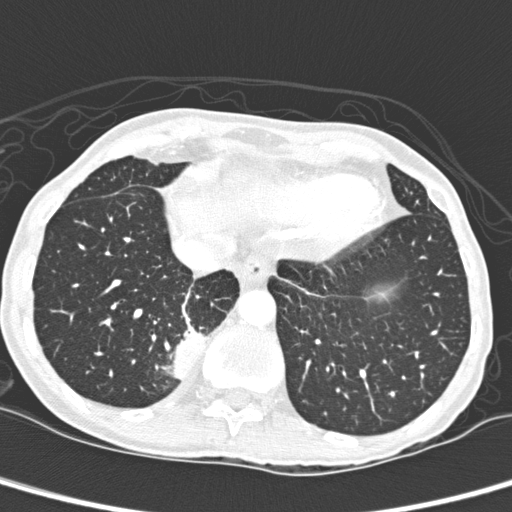
Axial chest CT slice 60 of 280 (counted from the lowest slice); 1.00 mm thick, image width 289 mm. Pulmonary nodule at left=170, top=328, right=207, bottom=380 (box = the union of the readers' outlines on this slice), outlined by two of the four readers; longest diameter on this slice 29.8 mm on average over the two outlines (29.8–29.9 mm). The readers' prevailing ratings and who disagreed, for the whole nodule: texture 5/5 (solid) from both readers; margin 4/5, both readers agreeing; sphericity 3/5 (ovoid), both readers agreeing; calcification absent, both readers agreeing; internal structure soft tissue, both readers agreeing; subtlety 5/5 from both readers; malignancy likelihood split among the readers: 2/5 (one), 3/5 (one). Scale key (1–5): texture non-solid→solid, margin indistinct→circumscribed, sphericity linear→round, subtlety extremely subtle→obvious, malignancy likelihood highly unlikely→highly suspicious of cancer. Box edges are in pixels from the top-left corner of the image.
Scan settings: 120 kVp, D reconstruction kernel.